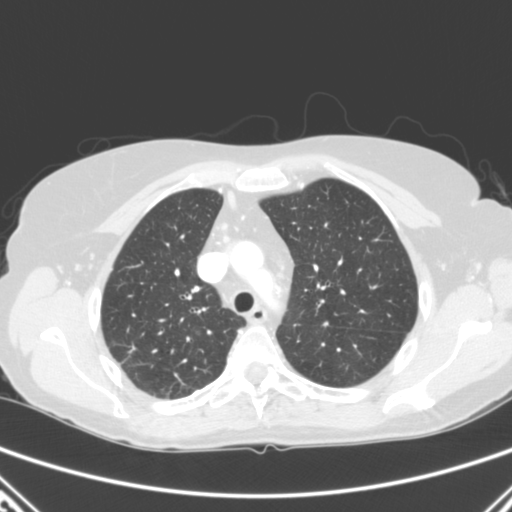
Axial slice 204 of 280 of a chest CT (slice 1 is the lowest), reconstructed with the B kernel at 120 kVp; 2.00 mm slice thickness and 346 mm image width.
Pulmonary nodule at left=129, top=345, right=136, bottom=353 (box = the union of the readers' outlines on this slice), outlined three times (the source holds two more outlines, not used), two of them on this slice; median longest diameter on this slice 6.1 mm (readers' outlines 5.8–6.4 mm). Median ratings and the readers' spread, for the whole nodule: texture 5/5 (solid) at the median of three readers, spread 4/5 to 5/5 (solid); median margin 3/5 (readers ranged 3/5 to 4/5); sphericity 3/5 (ovoid) at the median of three readers, spread 2/5 to 5/5 (round); calcification absent, all three readers agreeing; internal structure soft tissue from all three readers; subtlety 5/5, all three readers agreeing; median malignancy likelihood 5/5 (readers ranged 4–5). Scale key (1–5): texture non-solid→solid, margin indistinct→circumscribed, sphericity linear→round, subtlety extremely subtle→obvious, malignancy likelihood highly unlikely→highly suspicious of cancer. Box edges are in pixels from the top-left corner of the image.